Chest CT, axial plane, 120 kVp, kernel B31f. Slice 493/764 from the bottom of the scan; thickness 1.00 mm; image width 331 mm.
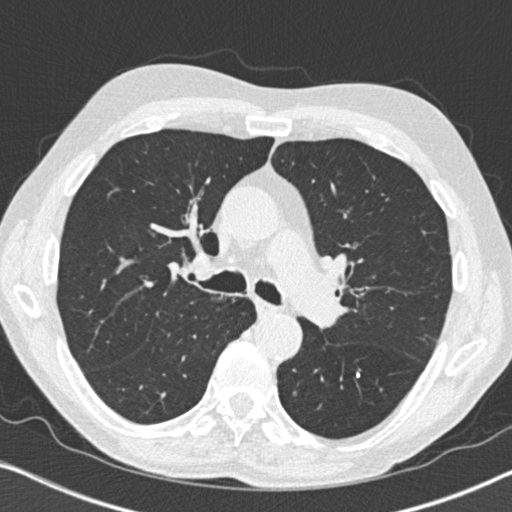
Two pulmonary nodules on this slice, listed from the image's left to its right. (1) Pulmonary nodule at left=292, top=390, right=298, bottom=398 (box = the union of the readers' outlines on this slice), outlined by all four readers, three of them on this slice; longest diameter on this slice 4.8 mm on average over the three outlines (4.1–5.8 mm). Ratings, by the readers' most common answer with dissent counted, for the whole nodule: texture 5/5 (solid), all four readers agreeing; margin 5/5 (circumscribed), all four readers agreeing; sphericity 5/5 (round) by three of four readers; the rest gave 4/5 (one); calcification solid calcification from all four readers; internal structure soft tissue from all four readers; subtlety 5/5 from all four readers; malignancy likelihood 1/5, all four readers agreeing. (2) Pulmonary nodule, outlined by two of the four readers. Box on this slice left=355, top=371, right=361, bottom=378, the union of the readers' outlines on this slice; longest diameter on this slice 4.2 mm on average over the two outlines (3.5–4.9 mm). Ratings, by the readers' most common answer with dissent counted, for the whole nodule: texture 5/5 (solid) from both readers; margin 5/5 (circumscribed) from both readers; sphericity split among the readers: 4/5 (one), 5/5 (round) (one); calcification solid calcification from both readers; internal structure soft tissue, both readers agreeing; subtlety 5/5, both readers agreeing; malignancy likelihood 1/5, both readers agreeing. Scale key (1–5): texture non-solid→solid, margin indistinct→circumscribed, sphericity linear→round, subtlety extremely subtle→obvious, malignancy likelihood highly unlikely→highly suspicious of cancer. Box edges are in pixels from the top-left corner of the image.